Axial chest CT slice 159 of 557 (counted from the lowest slice); tube voltage 120 kVp, convolution kernel STANDARD; slices 1.25 mm thick, image width 360 mm.
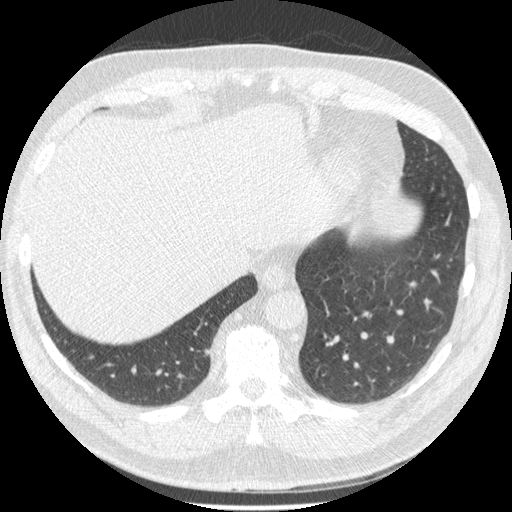
Pulmonary nodule, outlined by all four readers, three of them on this slice. Box on this slice left=204, top=349, right=210, bottom=356, the union of the readers' outlines on this slice; longest diameter on this slice 3.5–6.0 mm across the three outlines. Ratings across the readers, for the whole nodule: texture 5/5 (solid) from all four readers; margin from 2/5 to 5/5 (circumscribed) across the four readers; sphericity from 4/5 to 5/5 (round) across the four readers; calcification: solid calcification (two), absent (one), central calcification (one); internal structure soft tissue, all four readers agreeing; subtlety from 3/5 to 5/5 across the four readers; malignancy likelihood rated between 1 and 4 out of 5 by the four readers. Scale key (1–5): texture non-solid→solid, margin indistinct→circumscribed, sphericity linear→round, subtlety extremely subtle→obvious, malignancy likelihood highly unlikely→highly suspicious of cancer. Box edges are in pixels from the top-left corner of the image.